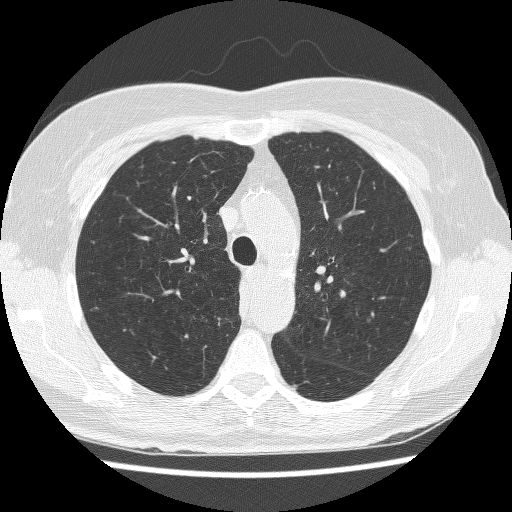
Chest CT, axial plane, 120 kVp, kernel BONE. Slice 177/241 from the bottom of the scan; thickness 1.25 mm; image width 312 mm.
Pulmonary nodule outlined by one of the four readers; box left=90, top=241, right=95, bottom=244 (that reader's outline on this slice); longest diameter on this slice 3.6 mm. That reader's ratings, for the whole nodule: texture 3/5 (part-solid); margin 4/5; sphericity 4/5; calcification absent; internal structure soft tissue; subtlety 2/5; malignancy likelihood 3/5. Scale key (1–5): texture non-solid→solid, margin indistinct→circumscribed, sphericity linear→round, subtlety extremely subtle→obvious, malignancy likelihood highly unlikely→highly suspicious of cancer. Box edges are in pixels from the top-left corner of the image.